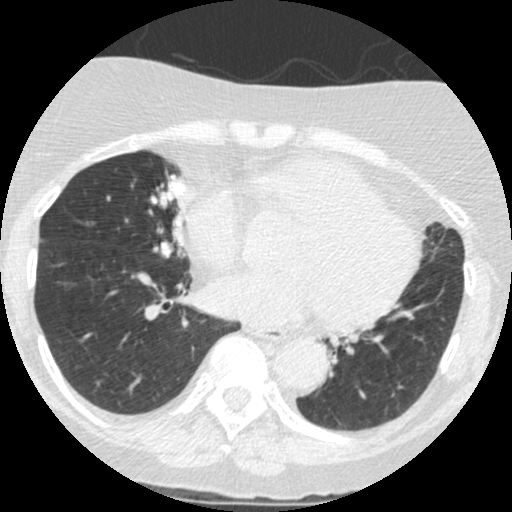
Axial slice 160 of 426 of a chest CT (slice 1 is the lowest), reconstructed with the STANDARD kernel at 120 kVp; 1.25 mm slice thickness and 280 mm image width.
Two pulmonary nodules are outlined on this slice; from the image's left to its right: (1) Pulmonary nodule, outlined by one of the four readers. Box on this slice left=160, top=241, right=173, bottom=259, that reader's outline on this slice; longest diameter on this slice 10.4 mm. That reader's ratings, for the whole nodule: texture 5/5 (solid); margin 4/5; sphericity 4/5; calcification non-central calcification; internal structure soft tissue; subtlety 4/5; malignancy likelihood 2/5. (2) Pulmonary nodule, outlined by all four readers. Box on this slice left=166, top=179, right=184, bottom=202, the union of the readers' outlines on this slice; longest diameter on this slice 12.3 mm on average over the four outlines (10.7–13.0 mm). The readers' prevailing ratings and who disagreed, for the whole nodule: texture 5/5 (solid) by three of four readers; the rest gave 4/5 (one); margin split among the readers: 2/5 (one), 3/5 (one), 4/5 (one), 5/5 (circumscribed) (one); sphericity 4/5 by two of four readers; the rest gave 3/5 (ovoid) (one), 5/5 (round) (one); calcification absent by three of four readers, non-central calcification (one); internal structure soft tissue from all four readers; subtlety 5/5 by two of four readers; the rest gave 3/5 (one), 4/5 (one); malignancy likelihood 4/5 by two of four readers; the rest gave 2/5 (one), 3/5 (one). Scale key (1–5): texture non-solid→solid, margin indistinct→circumscribed, sphericity linear→round, subtlety extremely subtle→obvious, malignancy likelihood highly unlikely→highly suspicious of cancer. Box edges are in pixels from the top-left corner of the image.